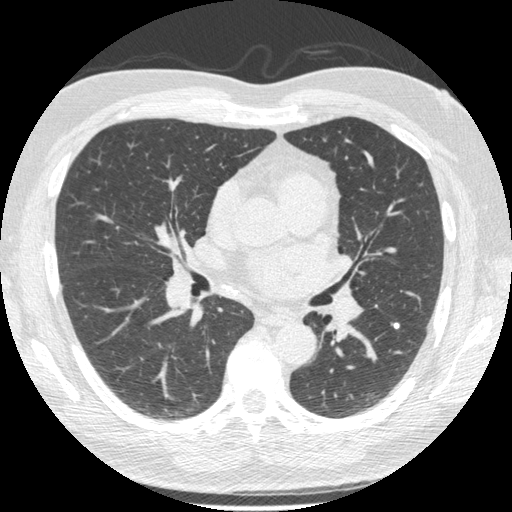
Chest CT, axial plane, 120 kVp, kernel STANDARD. Slice 303/557 from the bottom of the scan; thickness 1.25 mm; image width 360 mm.
Pulmonary nodule at left=390, top=321, right=401, bottom=331 (box = the union of the readers' outlines on this slice), outlined by all four readers; median longest diameter on this slice 7.7 mm (readers' outlines 5.7–8.6 mm). Median ratings and the readers' spread, for the whole nodule: texture 5/5 (solid), all four readers agreeing; margin 5/5 (circumscribed) at the median of four readers, spread 4/5 to 5/5 (circumscribed); median sphericity 4.5/5 (readers ranged 2/5 to 5/5 (round)); calcification split among the readers: non-central calcification (two), solid calcification (two); internal structure soft tissue from all four readers; subtlety 4.5/5 at the median of four readers, spread 3–5; malignancy likelihood 1/5 at the median of four readers, spread 1–2. Scale key (1–5): texture non-solid→solid, margin indistinct→circumscribed, sphericity linear→round, subtlety extremely subtle→obvious, malignancy likelihood highly unlikely→highly suspicious of cancer. Box edges are in pixels from the top-left corner of the image.